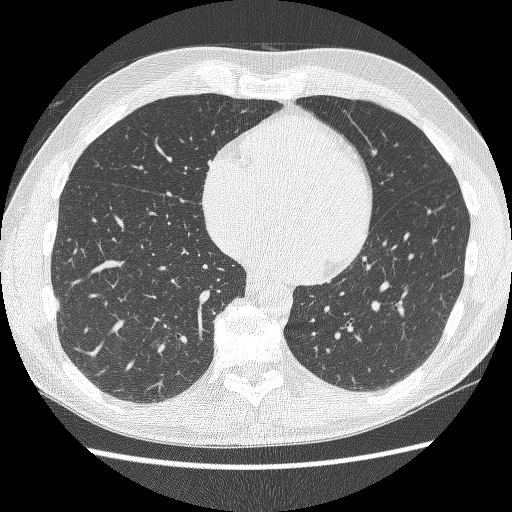
Axial chest CT slice 90 of 252 (counted from the lowest slice); tube voltage 120 kVp, convolution kernel BONE; slices 1.25 mm thick, image width 360 mm.
Pulmonary nodule, outlined by two of the four readers. Box on this slice left=54, top=298, right=60, bottom=311, the union of the readers' outlines on this slice; longest diameter on this slice 9.5 mm on average over the two outlines (9.4–9.6 mm). The readers' prevailing ratings and who disagreed, for the whole nodule: texture split among the readers: 4/5 (one), 5/5 (solid) (one); margin split among the readers: 3/5 (one), 5/5 (circumscribed) (one); sphericity split among the readers: 2/5 (one), 3/5 (ovoid) (one); calcification absent, both readers agreeing; internal structure soft tissue, both readers agreeing; subtlety split among the readers: 2/5 (one), 5/5 (one); malignancy likelihood split among the readers: 2/5 (one), 3/5 (one). Scale key (1–5): texture non-solid→solid, margin indistinct→circumscribed, sphericity linear→round, subtlety extremely subtle→obvious, malignancy likelihood highly unlikely→highly suspicious of cancer. Box edges are in pixels from the top-left corner of the image.